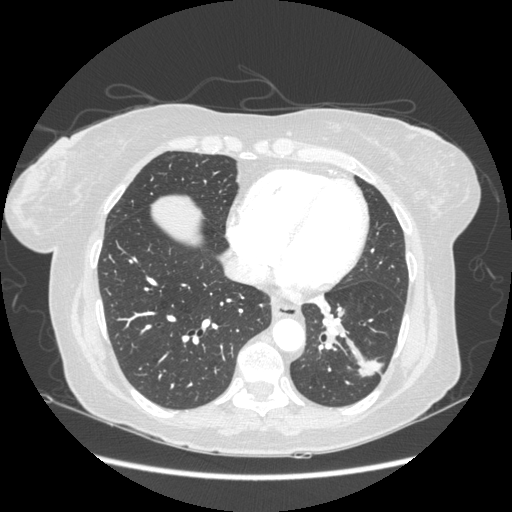
Axial slice 82 of 230 of a chest CT (slice 1 is the lowest), reconstructed with the STANDARD kernel at 120 kVp; 1.25 mm slice thickness and 380 mm image width.
Pulmonary nodule at left=357, top=356, right=385, bottom=377 (box = the union of the readers' outlines on this slice), outlined by all four readers; median longest diameter on this slice 18.9 mm (readers' outlines 16.9–21.4 mm). Ratings, median across the readers with their spread, for the whole nodule: texture 5/5 (solid) from all four readers; median margin 4/5 (readers ranged 3/5 to 5/5 (circumscribed)); sphericity 3/5 (ovoid) at the median of four readers, spread 3/5 (ovoid) to 5/5 (round); calcification absent from all four readers; internal structure soft tissue, all four readers agreeing; subtlety 5/5, all four readers agreeing; median malignancy likelihood 5/5 (readers ranged 3–5). Scale key (1–5): texture non-solid→solid, margin indistinct→circumscribed, sphericity linear→round, subtlety extremely subtle→obvious, malignancy likelihood highly unlikely→highly suspicious of cancer. Box edges are in pixels from the top-left corner of the image.